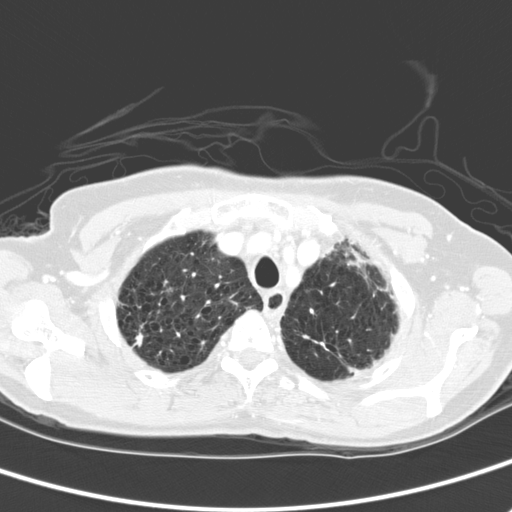
One axial slice (219 of 280, counting up from the lowest) of a chest CT acquired at 120 kVp with the D kernel; the image is 314 mm wide and the slice is 2.00 mm thick.
Pulmonary nodule, outlined by all four readers. Box on this slice left=133, top=331, right=144, bottom=349, the union of the readers' outlines on this slice; median longest diameter on this slice 9.8 mm (readers' outlines 7.7–11.1 mm). Median ratings and the readers' spread, for the whole nodule: median texture 4.5/5 (readers ranged 3/5 (part-solid) to 5/5 (solid)); margin 2.5/5 at the median of four readers, spread 1/5 (indistinct) to 5/5 (circumscribed); sphericity 2.5/5 at the median of four readers, spread 2/5 to 4/5; calcification absent, all four readers agreeing; internal structure soft tissue from all four readers; subtlety 4.5/5 at the median of four readers, spread 2–5; median malignancy likelihood 4/5 (readers ranged 3–5). Scale key (1–5): texture non-solid→solid, margin indistinct→circumscribed, sphericity linear→round, subtlety extremely subtle→obvious, malignancy likelihood highly unlikely→highly suspicious of cancer. Box edges are in pixels from the top-left corner of the image.